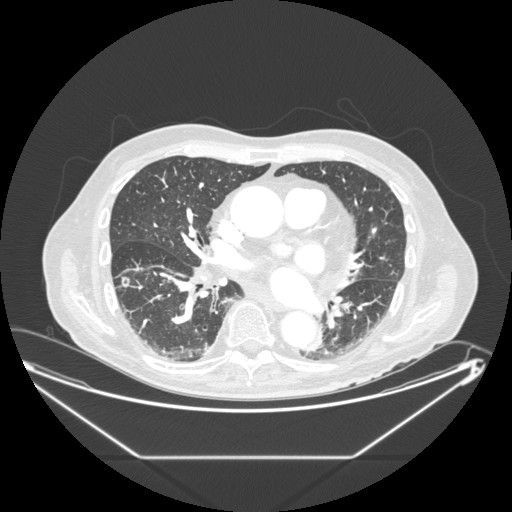
This is axial slice 88 of 214 (slice 1 is the lowest) of a chest CT; the image is 450 mm wide and the slice is 1.25 mm thick. Pulmonary nodule, outlined by all four readers. Box on this slice left=121, top=276, right=130, bottom=288, the union of the readers' outlines on this slice; median longest diameter on this slice 10.7 mm (readers' outlines 9.8–11.5 mm). Ratings, median across the readers with their spread, for the whole nodule: texture 5/5 (solid) at the median of four readers, spread 4/5 to 5/5 (solid); median margin 3.5/5 (readers ranged 2/5 to 5/5 (circumscribed)); median sphericity 4.5/5 (readers ranged 4/5 to 5/5 (round)); calcification absent from all four readers; internal structure soft tissue, all four readers agreeing; median subtlety 4/5 (readers ranged 4–5); malignancy likelihood 3/5 at the median of four readers, spread 3–5. Scale key (1–5): texture non-solid→solid, margin indistinct→circumscribed, sphericity linear→round, subtlety extremely subtle→obvious, malignancy likelihood highly unlikely→highly suspicious of cancer. Box edges are in pixels from the top-left corner of the image.
Scan settings: 120 kVp, STANDARD reconstruction kernel.